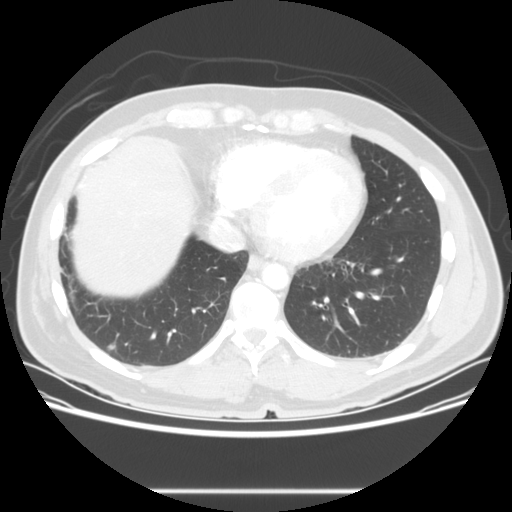
Axial chest CT slice 33 of 119 (counted from the lowest slice); 2.50 mm thick, image width 380 mm. Pulmonary nodule, outlined by all four readers. Box on this slice left=107, top=343, right=116, bottom=351, the union of the readers' outlines on this slice; longest diameter on this slice 6.0 mm on average over the four outlines (4.7–7.6 mm). Ratings, by the readers' most common answer with dissent counted, for the whole nodule: texture 5/5 (solid), all four readers agreeing; most readers (three of four) put margin at 5/5 (circumscribed), others 3/5 (one); sphericity 5/5 (round) by two of four readers; the rest gave 3/5 (ovoid) (one), 4/5 (one); calcification absent, all four readers agreeing; internal structure soft tissue, all four readers agreeing; subtlety 3/5 by two of four readers; the rest gave 1/5 (one), 4/5 (one); most readers (three of four) put malignancy likelihood at 3/5, others 2/5 (one). Scale key (1–5): texture non-solid→solid, margin indistinct→circumscribed, sphericity linear→round, subtlety extremely subtle→obvious, malignancy likelihood highly unlikely→highly suspicious of cancer. Box edges are in pixels from the top-left corner of the image.
Scan settings: 120 kVp, STANDARD reconstruction kernel.